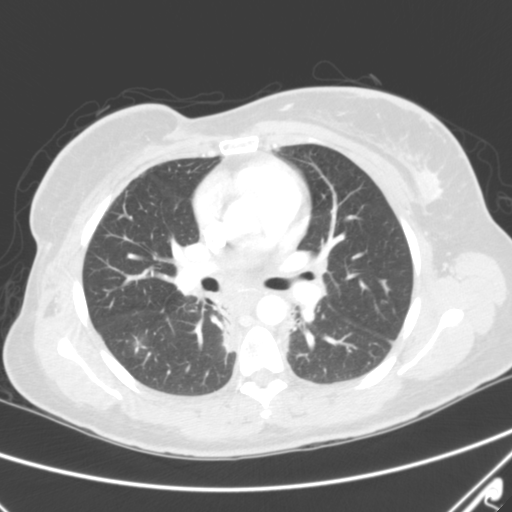
Axial chest CT slice 154 of 263 (counted from the lowest slice); 2.00 mm thick, image width 340 mm. Pulmonary nodule at left=131, top=334, right=147, bottom=346 (box = the union of the readers' outlines on this slice), outlined two times (the source holds three more outlines, not used); median longest diameter on this slice 9.4 mm (readers' outlines 8.9–10.0 mm). Ratings, median across the readers with their spread, for the whole nodule: texture 2/5 at the median of two readers, spread 1/5 (non-solid) to 3/5 (part-solid); margin 2.5/5 at the median of two readers, spread 2/5 to 3/5; sphericity 3.5/5 at the median of two readers, spread 3/5 (ovoid) to 4/5; calcification absent, both readers agreeing; internal structure soft tissue from both readers; subtlety 3/5, both readers agreeing; malignancy likelihood 3/5 at the median of two readers, spread 2–4. Scale key (1–5): texture non-solid→solid, margin indistinct→circumscribed, sphericity linear→round, subtlety extremely subtle→obvious, malignancy likelihood highly unlikely→highly suspicious of cancer. Box edges are in pixels from the top-left corner of the image.
Tube voltage 120 kVp; convolution kernel B.